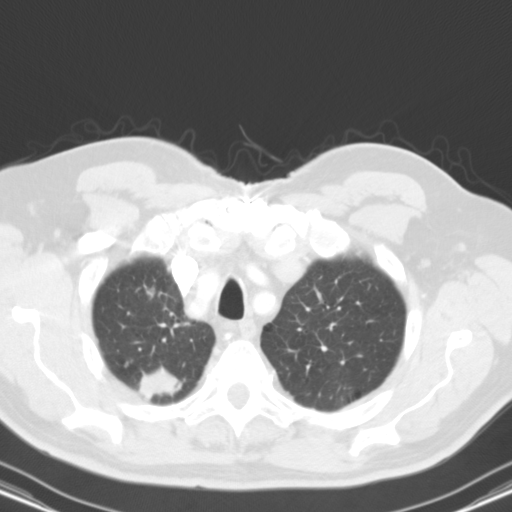
Axial chest CT slice 96 of 116 (counted from the lowest slice); tube voltage 130 kVp, convolution kernel B31s; slices 3.00 mm thick, image width 342 mm.
Pulmonary nodule outlined by three of the four readers; box left=136, top=366, right=183, bottom=403 (the union of the readers' outlines on this slice); longest diameter on this slice 30.4 mm on average over the three outlines (29.3–31.3 mm). The readers' prevailing ratings and who disagreed, for the whole nodule: texture 5/5 (solid), all three readers agreeing; margin 4/5 from all three readers; sphericity split among the readers: 2/5 (one), 3/5 (ovoid) (one), 4/5 (one); calcification absent, all three readers agreeing; internal structure soft tissue, all three readers agreeing; subtlety 5/5 from all three readers; malignancy likelihood 5/5, all three readers agreeing. Scale key (1–5): texture non-solid→solid, margin indistinct→circumscribed, sphericity linear→round, subtlety extremely subtle→obvious, malignancy likelihood highly unlikely→highly suspicious of cancer. Box edges are in pixels from the top-left corner of the image.